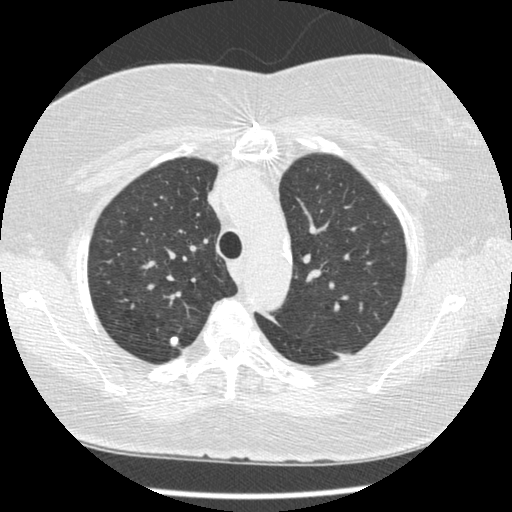
Axial chest CT slice 273 of 375 (counted from the lowest slice); tube voltage 120 kVp, convolution kernel STANDARD; slices 1.25 mm thick, image width 320 mm.
Pulmonary nodule at left=169, top=335, right=179, bottom=348 (box = the union of the readers' outlines on this slice), outlined by two of the four readers; longest diameter on this slice 7.3 mm on average over the two outlines (5.9–8.7 mm). Ratings, by the readers' most common answer with dissent counted, for the whole nodule: texture 5/5 (solid), both readers agreeing; margin 5/5 (circumscribed), both readers agreeing; sphericity split among the readers: 3/5 (ovoid) (one), 4/5 (one); calcification split among the readers: solid calcification (one), absent (one); internal structure soft tissue from both readers; subtlety split among the readers: 4/5 (one), 5/5 (one); malignancy likelihood split among the readers: 1/5 (one), 3/5 (one). Scale key (1–5): texture non-solid→solid, margin indistinct→circumscribed, sphericity linear→round, subtlety extremely subtle→obvious, malignancy likelihood highly unlikely→highly suspicious of cancer. Box edges are in pixels from the top-left corner of the image.